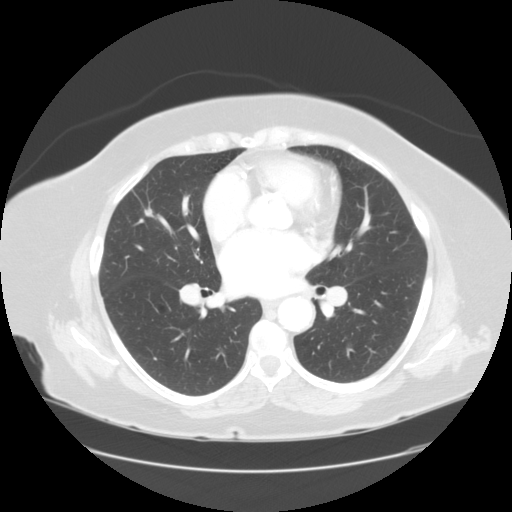
Slice 77/133 of a chest CT, counting up from the lowest; image width 400 mm, slice thickness 2.50 mm. Pulmonary nodule at left=144, top=207, right=154, bottom=218 (box = the union of the readers' outlines on this slice), outlined by all four readers, three of them on this slice; longest diameter on this slice 9.3 mm on average over the three outlines (8.5–10.5 mm). Ratings, by the readers' most common answer with dissent counted, for the whole nodule: most readers (three of four) put texture at 5/5 (solid), others 1/5 (non-solid) (one); margin split among the readers: 2/5 (one), 3/5 (one), 4/5 (one), 5/5 (circumscribed) (one); sphericity 3/5 (ovoid) by two of four readers; the rest gave 2/5 (one), 5/5 (round) (one); calcification absent from all four readers; internal structure soft tissue, all four readers agreeing; subtlety 3/5 by two of four readers; the rest gave 1/5 (one), 5/5 (one); malignancy likelihood 2/5 by two of four readers; the rest gave 3/5 (one), 4/5 (one). Scale key (1–5): texture non-solid→solid, margin indistinct→circumscribed, sphericity linear→round, subtlety extremely subtle→obvious, malignancy likelihood highly unlikely→highly suspicious of cancer. Box edges are in pixels from the top-left corner of the image.
Acquired at 120 kVp and reconstructed with the STANDARD kernel.